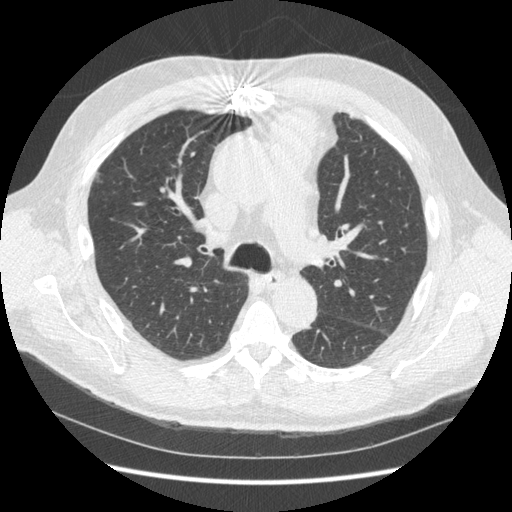
Axial chest CT slice 220 of 369 (counted from the lowest slice); tube voltage 120 kVp, convolution kernel STANDARD; slices 1.25 mm thick, image width 360 mm.
Pulmonary nodule at left=95, top=172, right=102, bottom=182 (box = that reader's outline on this slice), outlined by one of the four readers; longest diameter on this slice 7.9 mm. That reader's ratings, for the whole nodule: texture 1/5 (non-solid); margin 1/5 (indistinct); sphericity 3/5 (ovoid); calcification absent; internal structure soft tissue; subtlety 3/5; malignancy likelihood 3/5. Scale key (1–5): texture non-solid→solid, margin indistinct→circumscribed, sphericity linear→round, subtlety extremely subtle→obvious, malignancy likelihood highly unlikely→highly suspicious of cancer. Box edges are in pixels from the top-left corner of the image.